Axial slice 149 of 278 of a chest CT (slice 1 is the lowest), reconstructed with the B40s kernel at 130 kVp; 3.00 mm slice thickness and 500 mm image width.
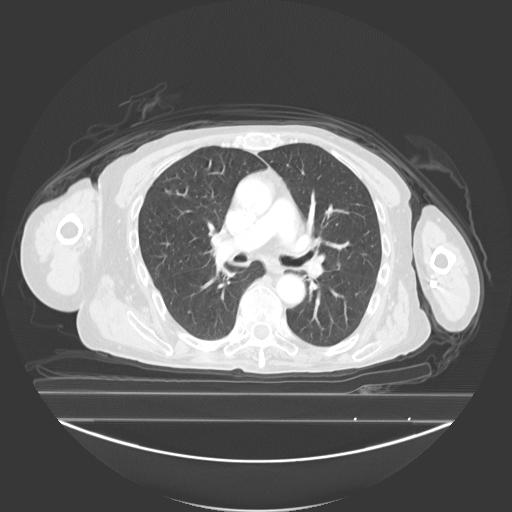
Pulmonary nodule at left=337, top=263, right=341, bottom=269 (box = the union of the readers' outlines on this slice), outlined by three of the four readers, two of them on this slice; median longest diameter on this slice 4.8 mm (readers' outlines 4.4–5.3 mm). Ratings, median across the readers with their spread, for the whole nodule: texture 5/5 (solid) at the median of three readers, spread 4/5 to 5/5 (solid); margin 4/5 from all three readers; median sphericity 5/5 (round) (readers ranged 4/5 to 5/5 (round)); calcification absent from all three readers; internal structure soft tissue, all three readers agreeing; median subtlety 4/5 (readers ranged 3–5); malignancy likelihood 3/5 at the median of three readers, spread 2–4. Scale key (1–5): texture non-solid→solid, margin indistinct→circumscribed, sphericity linear→round, subtlety extremely subtle→obvious, malignancy likelihood highly unlikely→highly suspicious of cancer. Box edges are in pixels from the top-left corner of the image.